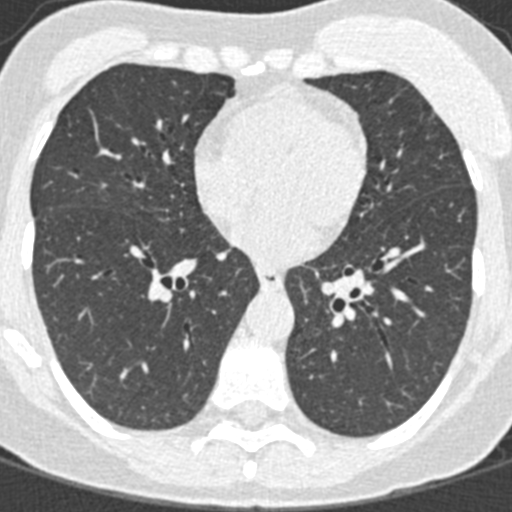
Axial chest CT slice 155 of 376 (counted from the lowest slice); tube voltage 120 kVp, convolution kernel B30f; slices 0.75 mm thick, image width 236 mm.
No nodule of 3 mm or larger was outlined by any of the four readers on this slice.